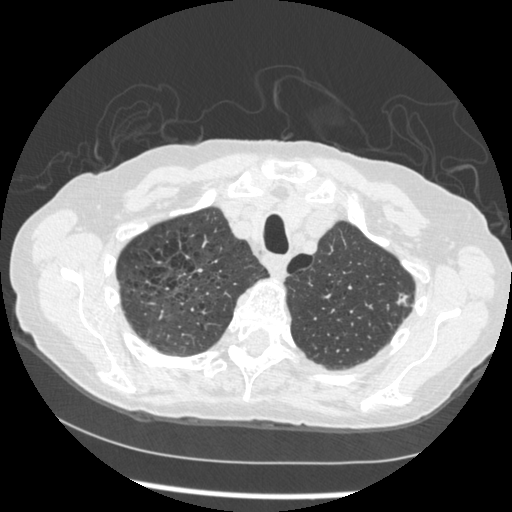
One axial slice (387 of 461, counting up from the lowest) of a chest CT acquired at 120 kVp with the STANDARD kernel; the image is 330 mm wide and the slice is 1.25 mm thick.
Pulmonary nodule, outlined by all four readers. Box on this slice left=396, top=293, right=409, bottom=307, the union of the readers' outlines on this slice; median longest diameter on this slice 9.0 mm (readers' outlines 8.4–10.2 mm). Ratings, median across the readers with their spread, for the whole nodule: texture 5/5 (solid) at the median of four readers, spread 3/5 (part-solid) to 5/5 (solid); median margin 4/5 (readers ranged 2/5 to 5/5 (circumscribed)); median sphericity 4/5 (readers ranged 2/5 to 5/5 (round)); calcification absent from all four readers; internal structure soft tissue from all four readers; subtlety 4.5/5 at the median of four readers, spread 3–5; median malignancy likelihood 3/5 (readers ranged 2–4). Scale key (1–5): texture non-solid→solid, margin indistinct→circumscribed, sphericity linear→round, subtlety extremely subtle→obvious, malignancy likelihood highly unlikely→highly suspicious of cancer. Box edges are in pixels from the top-left corner of the image.